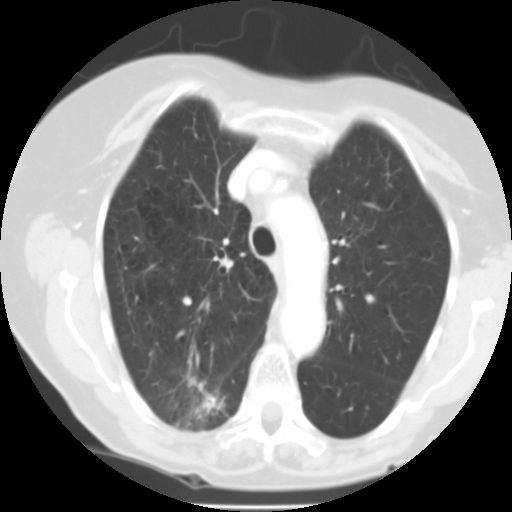
One axial slice (72 of 101, counting up from the lowest) of a chest CT acquired at 135 kVp with the FC01 kernel; the image is 286 mm wide and the slice is 3.00 mm thick.
Pulmonary nodule, outlined by three of the four readers, two of them on this slice. Box on this slice left=188, top=377, right=204, bottom=391, the union of the readers' outlines on this slice; longest diameter on this slice 9.4 mm on average over the two outlines (8.2–10.7 mm). The readers' prevailing ratings and who disagreed, for the whole nodule: texture split among the readers: 3/5 (part-solid) (one), 4/5 (one), 5/5 (solid) (one); margin split among the readers: 2/5 (one), 3/5 (one), 4/5 (one); sphericity split among the readers: 2/5 (one), 3/5 (ovoid) (one), 5/5 (round) (one); calcification absent, all three readers agreeing; internal structure soft tissue, all three readers agreeing; subtlety 4/5 by two of three readers; the rest gave 5/5 (one); most readers (two of three) put malignancy likelihood at 4/5, others 3/5 (one). Scale key (1–5): texture non-solid→solid, margin indistinct→circumscribed, sphericity linear→round, subtlety extremely subtle→obvious, malignancy likelihood highly unlikely→highly suspicious of cancer. Box edges are in pixels from the top-left corner of the image.